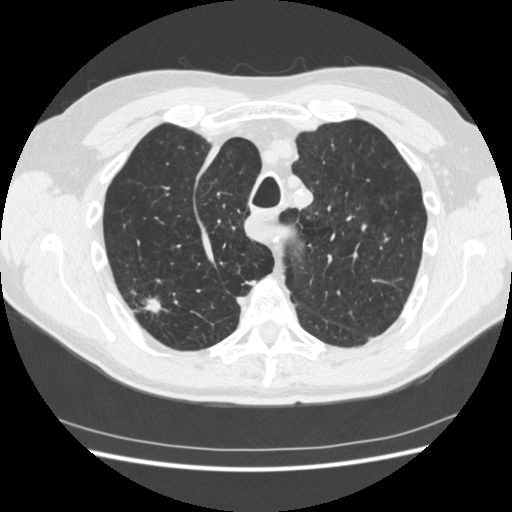
This is axial slice 355 of 481 (slice 1 is the lowest) of a chest CT; the image is 360 mm wide and the slice is 1.25 mm thick. Two pulmonary nodules on this slice, listed from the image's left to its right. (1) Pulmonary nodule at left=133, top=291, right=169, bottom=321 (box = the union of the readers' outlines on this slice), outlined by all four readers; median longest diameter on this slice 15.5 mm (readers' outlines 12.7–28.0 mm). Median ratings and the readers' spread, for the whole nodule: texture 5/5 (solid) at the median of four readers, spread 4/5 to 5/5 (solid); median margin 2.5/5 (readers ranged 1/5 (indistinct) to 4/5); median sphericity 3.5/5 (readers ranged 2/5 to 5/5 (round)); calcification absent, all four readers agreeing; internal structure soft tissue, all four readers agreeing; subtlety 5/5 from all four readers; malignancy likelihood 5/5 at the median of four readers, spread 4–5. (2) Pulmonary nodule outlined by three of the four readers, two of them on this slice; box left=245, top=280, right=257, bottom=286 (the union of the readers' outlines on this slice); median longest diameter on this slice 7.0 mm (readers' outlines 5.4–8.7 mm). Median ratings and the readers' spread, for the whole nodule: texture 5/5 (solid), all three readers agreeing; margin 4/5 at the median of three readers, spread 1/5 (indistinct) to 4/5; median sphericity 3/5 (ovoid) (readers ranged 2/5 to 3/5 (ovoid)); calcification absent from all three readers; internal structure soft tissue from all three readers; subtlety 5/5 at the median of three readers, spread 4–5; malignancy likelihood 5/5 at the median of three readers, spread 3–5. Scale key (1–5): texture non-solid→solid, margin indistinct→circumscribed, sphericity linear→round, subtlety extremely subtle→obvious, malignancy likelihood highly unlikely→highly suspicious of cancer. Box edges are in pixels from the top-left corner of the image.
Scan settings: 120 kVp, STANDARD reconstruction kernel.